Axial chest CT slice 88 of 240 (counted from the lowest slice); tube voltage 120 kVp, convolution kernel BONE; slices 1.25 mm thick, image width 309 mm.
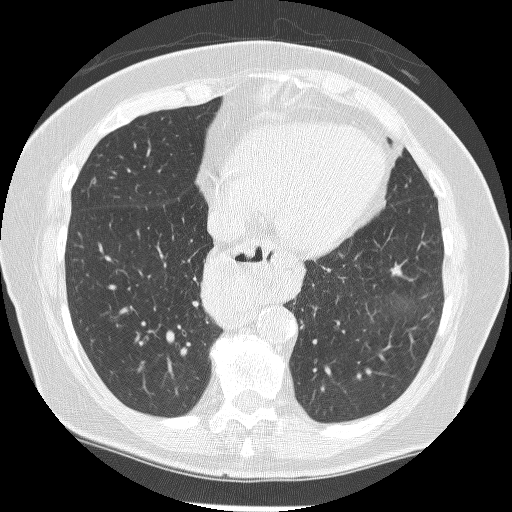
Pulmonary nodule at left=389, top=263, right=404, bottom=279 (box = the union of the readers' outlines on this slice), outlined by three of the four readers; longest diameter on this slice 9.4 mm on average over the three outlines (8.1–11.6 mm). Ratings, by the readers' most common answer with dissent counted, for the whole nodule: texture 5/5 (solid) from all three readers; margin 5/5 (circumscribed) by two of three readers; the rest gave 4/5 (one); sphericity 2/5 from all three readers; calcification absent, all three readers agreeing; internal structure soft tissue from all three readers; subtlety 4/5 by two of three readers; the rest gave 2/5 (one); most readers (two of three) put malignancy likelihood at 4/5, others 5/5 (one). Scale key (1–5): texture non-solid→solid, margin indistinct→circumscribed, sphericity linear→round, subtlety extremely subtle→obvious, malignancy likelihood highly unlikely→highly suspicious of cancer. Box edges are in pixels from the top-left corner of the image.